Chest CT, axial plane, 120 kVp, kernel B70f. Slice 194/333 from the bottom of the scan; thickness 2.00 mm; image width 397 mm.
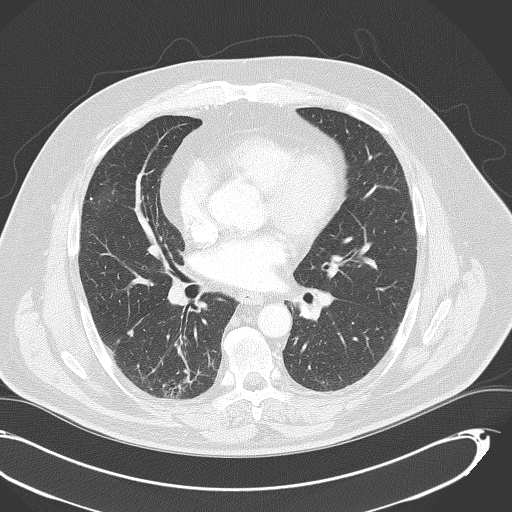
Pulmonary nodule, outlined by three of the four readers. Box on this slice left=126, top=330, right=134, bottom=337, the union of the readers' outlines on this slice; the three outlines give a longest diameter on this slice between 4.7 and 6.9 mm. Ratings across the readers, for the whole nodule: texture from 4/5 to 5/5 (solid) across the three readers; margin from 3/5 to 5/5 (circumscribed) across the three readers; sphericity 3/5 (ovoid), all three readers agreeing; calcification absent, all three readers agreeing; internal structure soft tissue from all three readers; subtlety rated between 2 and 5 out of 5 by the three readers; malignancy likelihood 2/5 from all three readers. Scale key (1–5): texture non-solid→solid, margin indistinct→circumscribed, sphericity linear→round, subtlety extremely subtle→obvious, malignancy likelihood highly unlikely→highly suspicious of cancer. Box edges are in pixels from the top-left corner of the image.